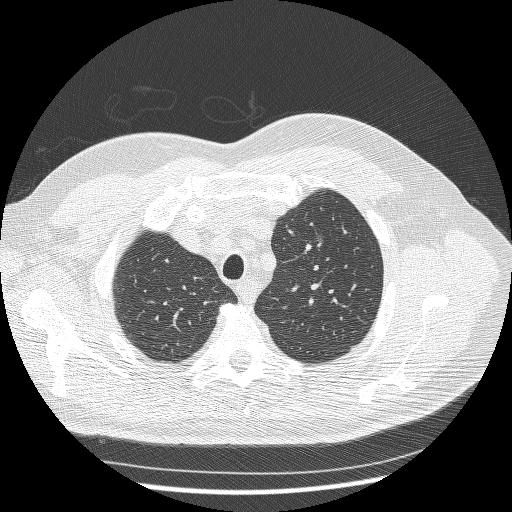
Axial slice 215 of 250 of a chest CT (slice 1 is the lowest), reconstructed with the BONE kernel at 120 kVp; 1.25 mm slice thickness and 369 mm image width.
Pulmonary nodule, outlined by three of the four readers, two of them on this slice. Box on this slice left=315, top=234, right=324, bottom=242, the union of the readers' outlines on this slice; the two outlines give a longest diameter on this slice between 5.2 and 7.8 mm. Ratings across the readers, for the whole nodule: texture 1/5 (non-solid) from all three readers; margin from 1/5 (indistinct) to 2/5 across the three readers; sphericity from 2/5 to 5/5 (round) across the three readers; calcification absent, all three readers agreeing; internal structure soft tissue, all three readers agreeing; subtlety rated between 1 and 2 out of 5 by the three readers; malignancy likelihood from 3/5 to 4/5 across the three readers. Scale key (1–5): texture non-solid→solid, margin indistinct→circumscribed, sphericity linear→round, subtlety extremely subtle→obvious, malignancy likelihood highly unlikely→highly suspicious of cancer. Box edges are in pixels from the top-left corner of the image.